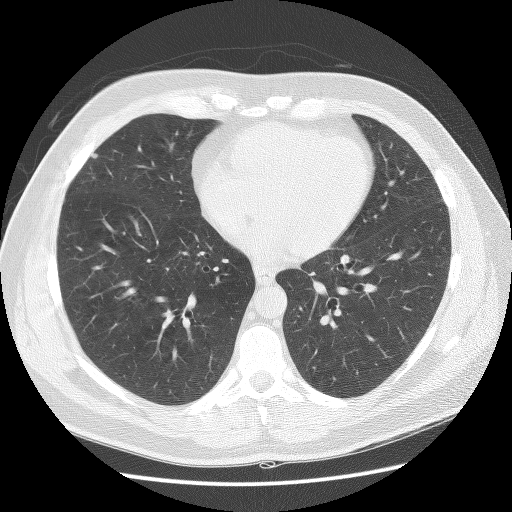
Axial slice 49 of 123 of a chest CT (slice 1 is the lowest), reconstructed with the BONE kernel at 140 kVp; 2.50 mm slice thickness and 360 mm image width.
Pulmonary nodule, outlined by three of the four readers. Box on this slice left=91, top=153, right=98, bottom=159, the union of the readers' outlines on this slice; longest diameter on this slice 5.7 mm on average over the three outlines (5.1–6.5 mm). The readers' prevailing ratings and who disagreed, for the whole nodule: texture 4/5 by two of three readers; the rest gave 5/5 (solid) (one); most readers (two of three) put margin at 4/5, others 5/5 (circumscribed) (one); sphericity 3/5 (ovoid) by two of three readers; the rest gave 4/5 (one); calcification absent from all three readers; internal structure soft tissue from all three readers; most readers (two of three) put subtlety at 5/5, others 4/5 (one); malignancy likelihood 3/5 by two of three readers; the rest gave 2/5 (one). Scale key (1–5): texture non-solid→solid, margin indistinct→circumscribed, sphericity linear→round, subtlety extremely subtle→obvious, malignancy likelihood highly unlikely→highly suspicious of cancer. Box edges are in pixels from the top-left corner of the image.